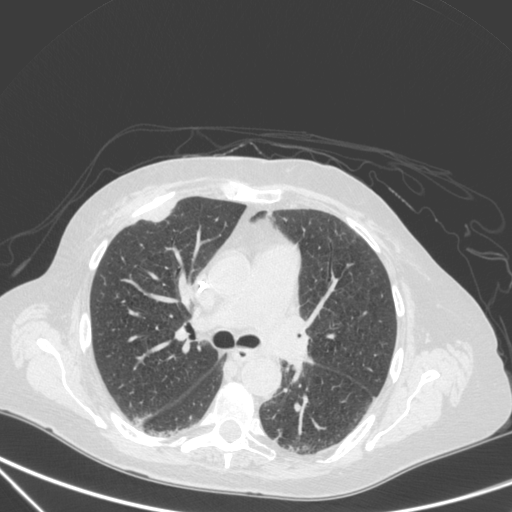
Chest CT, axial plane, 120 kVp, kernel C. Slice 203/350 from the bottom of the scan; thickness 1.50 mm; image width 371 mm.
Pulmonary nodule at left=149, top=204, right=175, bottom=222 (box = that reader's outline on this slice), outlined by one of the four readers; longest diameter on this slice 22.1 mm. That reader's ratings, for the whole nodule: texture 5/5 (solid); margin 4/5; sphericity 2/5; calcification absent; internal structure soft tissue; subtlety 5/5; malignancy likelihood 4/5. Scale key (1–5): texture non-solid→solid, margin indistinct→circumscribed, sphericity linear→round, subtlety extremely subtle→obvious, malignancy likelihood highly unlikely→highly suspicious of cancer. Box edges are in pixels from the top-left corner of the image.